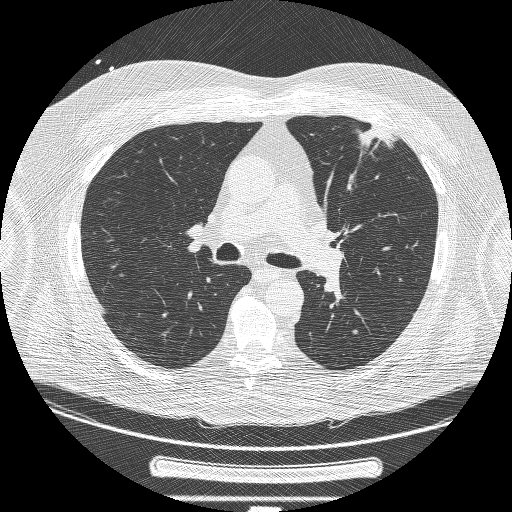
Axial chest CT slice 138 of 239 (counted from the lowest slice); tube voltage 120 kVp, convolution kernel BONE; slices 1.25 mm thick, image width 407 mm.
Pulmonary nodule, outlined by two of the four readers. Box on this slice left=359, top=125, right=399, bottom=149, the union of the readers' outlines on this slice; the two outlines give a longest diameter on this slice between 31.4 and 32.4 mm. The readers' ratings, as ranges where they differ, for the whole nodule: texture from 3/5 (part-solid) to 5/5 (solid) across the two readers; margin from 1/5 (indistinct) to 3/5 across the two readers; sphericity from 1/5 (linear) to 3/5 (ovoid) across the two readers; calcification absent, both readers agreeing; internal structure soft tissue, both readers agreeing; subtlety 5/5, both readers agreeing; malignancy likelihood 5/5, both readers agreeing. Scale key (1–5): texture non-solid→solid, margin indistinct→circumscribed, sphericity linear→round, subtlety extremely subtle→obvious, malignancy likelihood highly unlikely→highly suspicious of cancer. Box edges are in pixels from the top-left corner of the image.